Chest CT, axial plane, 120 kVp, kernel B70f. Slice 192/333 from the bottom of the scan; thickness 2.00 mm; image width 397 mm.
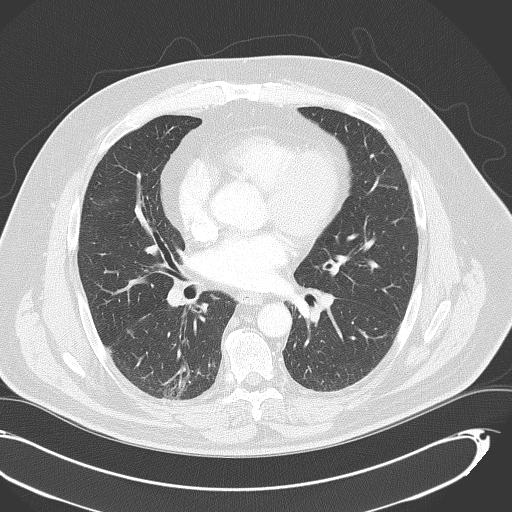
Pulmonary nodule, outlined by three of the four readers, two of them on this slice. Box on this slice left=126, top=329, right=134, bottom=334, the union of the readers' outlines on this slice; longest diameter on this slice 4.4–6.9 mm across the two outlines. Ratings across the readers, for the whole nodule: texture from 4/5 to 5/5 (solid) across the three readers; margin from 3/5 to 5/5 (circumscribed) across the three readers; sphericity 3/5 (ovoid) from all three readers; calcification absent from all three readers; internal structure soft tissue, all three readers agreeing; subtlety rated between 2 and 5 out of 5 by the three readers; malignancy likelihood 2/5, all three readers agreeing. Scale key (1–5): texture non-solid→solid, margin indistinct→circumscribed, sphericity linear→round, subtlety extremely subtle→obvious, malignancy likelihood highly unlikely→highly suspicious of cancer. Box edges are in pixels from the top-left corner of the image.